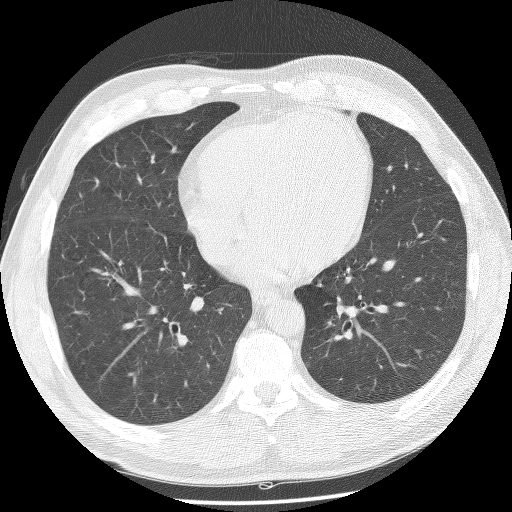
Axial chest CT slice 54 of 132 (counted from the lowest slice); tube voltage 140 kVp, convolution kernel BONE; slices 2.50 mm thick, image width 360 mm.
Pulmonary nodule, outlined by two of the four readers. Box on this slice left=305, top=361, right=311, bottom=368, the union of the readers' outlines on this slice; the two outlines give a longest diameter on this slice between 4.5 and 5.1 mm. The readers' ratings, as ranges where they differ, for the whole nodule: texture 5/5 (solid) from both readers; margin from 4/5 to 5/5 (circumscribed) across the two readers; sphericity from 3/5 (ovoid) to 4/5 across the two readers; calcification absent, both readers agreeing; internal structure soft tissue, both readers agreeing; subtlety rated between 4 and 5 out of 5 by the two readers; malignancy likelihood rated between 2 and 3 out of 5 by the two readers. Scale key (1–5): texture non-solid→solid, margin indistinct→circumscribed, sphericity linear→round, subtlety extremely subtle→obvious, malignancy likelihood highly unlikely→highly suspicious of cancer. Box edges are in pixels from the top-left corner of the image.